Axial chest CT slice 207 of 248 (counted from the lowest slice); tube voltage 120 kVp, convolution kernel D; slices 2.00 mm thick, image width 324 mm.
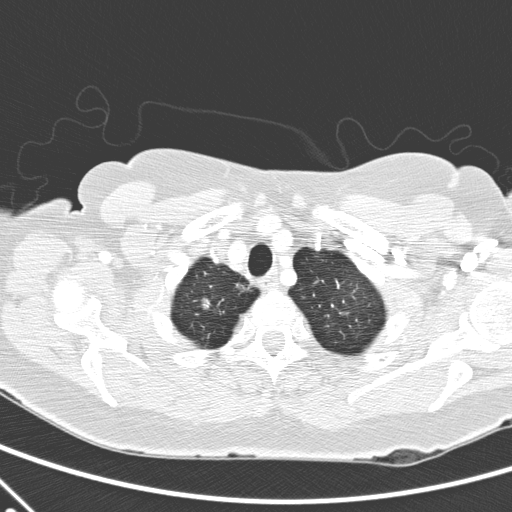
Pulmonary nodule, outlined by one of the four readers. Box on this slice left=201, top=298, right=210, bottom=310, that reader's outline on this slice; longest diameter on this slice 8.6 mm. Ratings by that reader, for the whole nodule: texture 3/5 (part-solid); margin 4/5; sphericity 2/5; calcification absent; internal structure soft tissue; subtlety 5/5; malignancy likelihood 4/5. Scale key (1–5): texture non-solid→solid, margin indistinct→circumscribed, sphericity linear→round, subtlety extremely subtle→obvious, malignancy likelihood highly unlikely→highly suspicious of cancer. Box edges are in pixels from the top-left corner of the image.